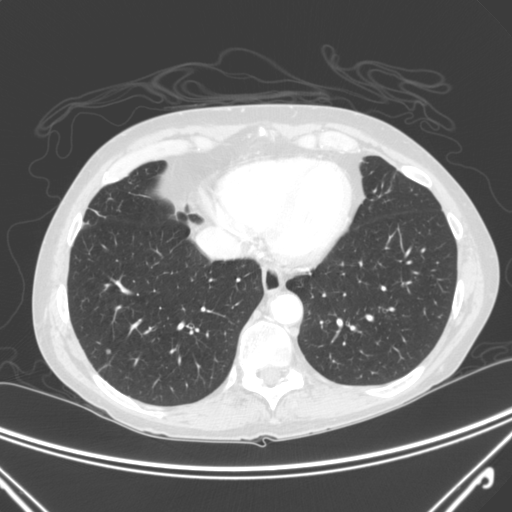
One axial slice (84 of 300, counting up from the lowest) of a chest CT acquired at 120 kVp with the C kernel; the image is 366 mm wide and the slice is 2.00 mm thick.
Pulmonary nodule, outlined by three of the four readers. Box on this slice left=106, top=349, right=112, bottom=354, the union of the readers' outlines on this slice; median longest diameter on this slice 5.1 mm (readers' outlines 3.8–5.2 mm). Ratings, median across the readers with their spread, for the whole nodule: texture 5/5 (solid) from all three readers; median margin 4/5 (readers ranged 4/5 to 5/5 (circumscribed)); sphericity 4/5 at the median of three readers, spread 4/5 to 5/5 (round); calcification absent from all three readers; internal structure soft tissue from all three readers; median subtlety 4/5 (readers ranged 4–5); median malignancy likelihood 3/5 (readers ranged 2–3). Scale key (1–5): texture non-solid→solid, margin indistinct→circumscribed, sphericity linear→round, subtlety extremely subtle→obvious, malignancy likelihood highly unlikely→highly suspicious of cancer. Box edges are in pixels from the top-left corner of the image.